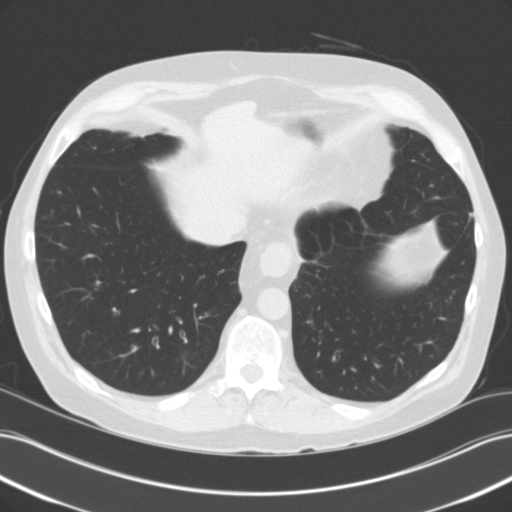
Chest CT, axial plane, 120 kVp, kernel B31f. Slice 33/118 from the bottom of the scan; thickness 3.00 mm; image width 362 mm.
None of the four readers outlined a nodule of 3 mm or more on this slice.